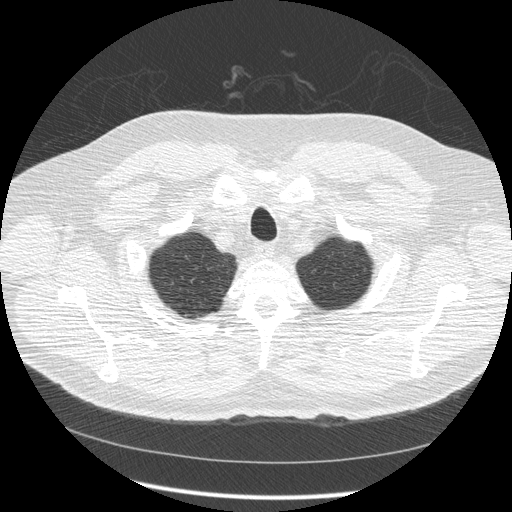
One axial slice (439 of 484, counting up from the lowest) of a chest CT acquired at 120 kVp with the STANDARD kernel; the image is 390 mm wide and the slice is 1.25 mm thick.
Pulmonary nodule at left=363, top=267, right=367, bottom=272 (box = that reader's outline on this slice), outlined by one of the four readers; longest diameter on this slice 3.9 mm. Ratings by that reader, for the whole nodule: texture 5/5 (solid); margin 5/5 (circumscribed); sphericity 4/5; calcification absent; internal structure soft tissue; subtlety 3/5; malignancy likelihood 2/5. Scale key (1–5): texture non-solid→solid, margin indistinct→circumscribed, sphericity linear→round, subtlety extremely subtle→obvious, malignancy likelihood highly unlikely→highly suspicious of cancer. Box edges are in pixels from the top-left corner of the image.